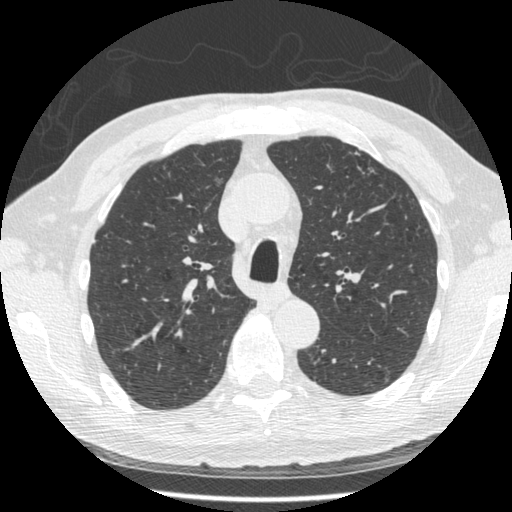
Axial slice 337 of 481 of a chest CT (slice 1 is the lowest), reconstructed with the STANDARD kernel at 120 kVp; 1.25 mm slice thickness and 340 mm image width.
Two pulmonary nodules are outlined on this slice; from the image's left to its right: (1) Pulmonary nodule at left=215, top=178, right=223, bottom=186 (box = that reader's outline on this slice), outlined by one of the four readers; longest diameter on this slice 5.7 mm. Ratings by that reader, for the whole nodule: texture 2/5; margin 2/5; sphericity 4/5; calcification absent; internal structure soft tissue; subtlety 3/5; malignancy likelihood 3/5. (2) Pulmonary nodule outlined by two of the four readers; box left=368, top=166, right=375, bottom=175 (the union of the readers' outlines on this slice); longest diameter on this slice 5.3 mm on average over the two outlines (4.8–5.7 mm). Ratings, by the readers' most common answer with dissent counted, for the whole nodule: texture split among the readers: 2/5 (one), 4/5 (one); margin split among the readers: 1/5 (indistinct) (one), 4/5 (one); sphericity split among the readers: 2/5 (one), 3/5 (ovoid) (one); calcification absent from both readers; internal structure soft tissue from both readers; subtlety split among the readers: 2/5 (one), 4/5 (one); malignancy likelihood split among the readers: 1/5 (one), 3/5 (one). Scale key (1–5): texture non-solid→solid, margin indistinct→circumscribed, sphericity linear→round, subtlety extremely subtle→obvious, malignancy likelihood highly unlikely→highly suspicious of cancer. Box edges are in pixels from the top-left corner of the image.